One axial slice (664 of 733, counting up from the lowest) of a chest CT acquired at 120 kVp with the B50f kernel; the image is 326 mm wide and the slice is 0.60 mm thick.
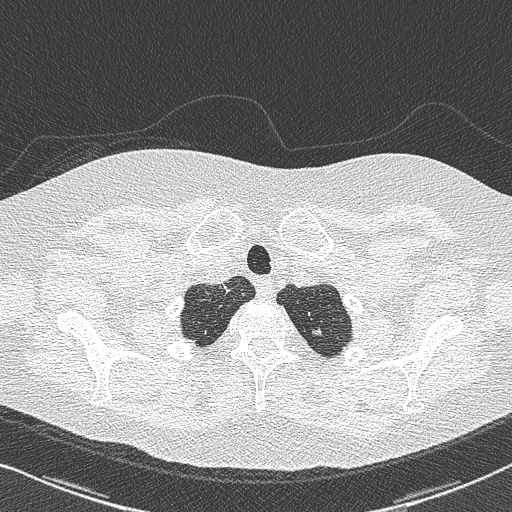
Pulmonary nodule, outlined by three of the four readers. Box on this slice left=312, top=327, right=326, bottom=337, the union of the readers' outlines on this slice; median longest diameter on this slice 9.2 mm (readers' outlines 7.8–10.0 mm). Median ratings and the readers' spread, for the whole nodule: texture 4/5 at the median of three readers, spread 3/5 (part-solid) to 5/5 (solid); median margin 3/5 (readers ranged 2/5 to 4/5); sphericity 3/5 (ovoid) at the median of three readers, spread 2/5 to 5/5 (round); calcification absent, all three readers agreeing; internal structure soft tissue from all three readers; median subtlety 4/5 (readers ranged 4–5); malignancy likelihood 4/5 at the median of three readers, spread 3–4. Scale key (1–5): texture non-solid→solid, margin indistinct→circumscribed, sphericity linear→round, subtlety extremely subtle→obvious, malignancy likelihood highly unlikely→highly suspicious of cancer. Box edges are in pixels from the top-left corner of the image.